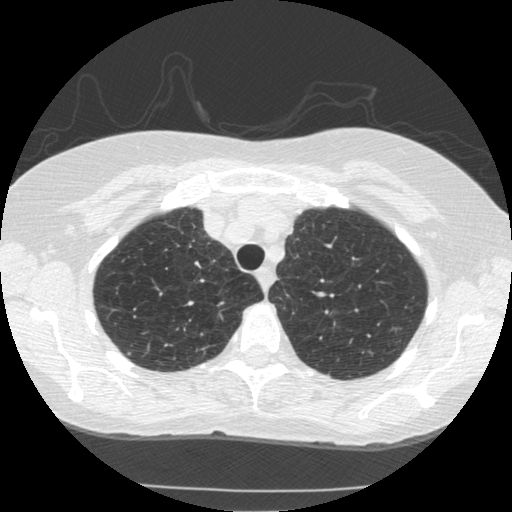
Chest CT, axial plane, 120 kVp, kernel STANDARD. Slice 408/519 from the bottom of the scan; thickness 1.25 mm; image width 330 mm.
Pulmonary nodule, outlined by one of the four readers. Box on this slice left=127, top=352, right=131, bottom=356, that reader's outline on this slice; longest diameter on this slice 3.2 mm. Ratings by that reader, for the whole nodule: texture 5/5 (solid); margin 5/5 (circumscribed); sphericity 4/5; calcification absent; internal structure soft tissue; subtlety 5/5; malignancy likelihood 3/5. Scale key (1–5): texture non-solid→solid, margin indistinct→circumscribed, sphericity linear→round, subtlety extremely subtle→obvious, malignancy likelihood highly unlikely→highly suspicious of cancer. Box edges are in pixels from the top-left corner of the image.